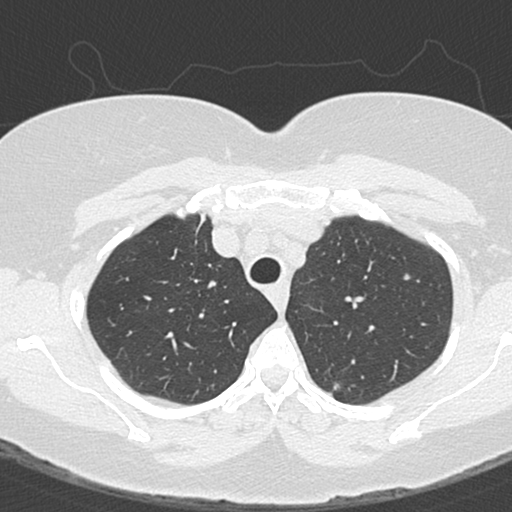
Axial slice 270 of 327 of a chest CT (slice 1 is the lowest), reconstructed with the B45f kernel at 120 kVp; 1.00 mm slice thickness and 280 mm image width.
Two pulmonary nodules are outlined on this slice; from the image's left to its right: (1) Pulmonary nodule outlined by three of the four readers; box left=332, top=382, right=340, bottom=391 (the union of the readers' outlines on this slice); longest diameter on this slice 3.2–5.5 mm across the three outlines. Ratings across the readers, for the whole nodule: texture 5/5 (solid), all three readers agreeing; margin from 4/5 to 5/5 (circumscribed) across the three readers; sphericity from 3/5 (ovoid) to 5/5 (round) across the three readers; calcification absent from all three readers; internal structure soft tissue from all three readers; subtlety rated between 3 and 4 out of 5 by the three readers; malignancy likelihood from 2/5 to 4/5 across the three readers. (2) Pulmonary nodule at left=404, top=274, right=410, bottom=280 (box = that reader's outline on this slice), outlined by one of the four readers; longest diameter on this slice 3.9 mm. That reader's ratings, for the whole nodule: texture 5/5 (solid); margin 4/5; sphericity 5/5 (round); calcification absent; internal structure soft tissue; subtlety 2/5; malignancy likelihood 3/5. Scale key (1–5): texture non-solid→solid, margin indistinct→circumscribed, sphericity linear→round, subtlety extremely subtle→obvious, malignancy likelihood highly unlikely→highly suspicious of cancer. Box edges are in pixels from the top-left corner of the image.